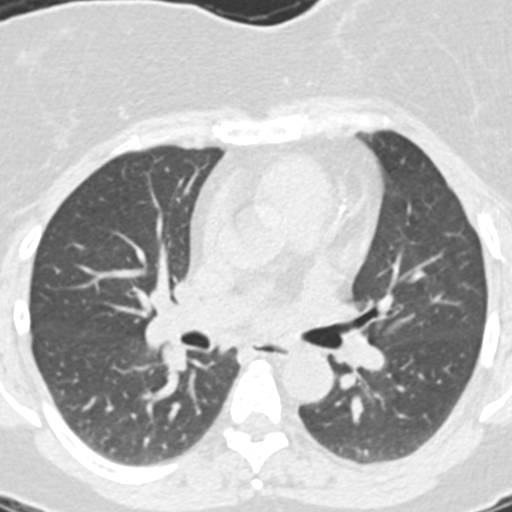
Axial chest CT slice 58 of 331 (counted from the lowest slice); 1.25 mm thick, image width 254 mm. No nodule 3 mm or larger was outlined here by any reader.
Acquired at 130 kVp and reconstructed with the B20s kernel.